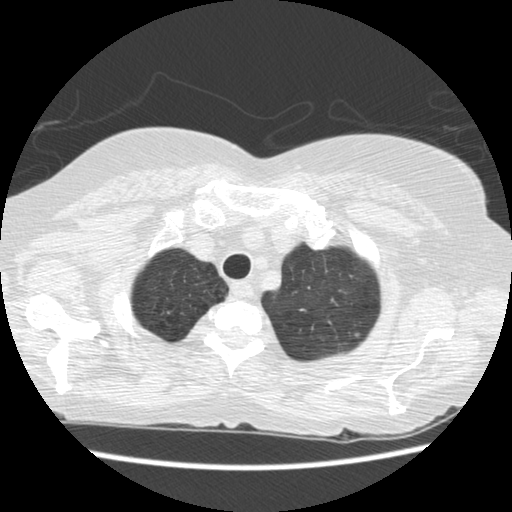
Chest CT, axial plane, 120 kVp, kernel STANDARD. Slice 361/413 from the bottom of the scan; thickness 1.25 mm; image width 320 mm.
Pulmonary nodule at left=352, top=331, right=361, bottom=338 (box = that reader's outline on this slice), outlined by one of the four readers; longest diameter on this slice 6.2 mm. Ratings by that reader, for the whole nodule: texture 5/5 (solid); margin 5/5 (circumscribed); sphericity 4/5; calcification absent; internal structure soft tissue; subtlety 4/5; malignancy likelihood 4/5. Scale key (1–5): texture non-solid→solid, margin indistinct→circumscribed, sphericity linear→round, subtlety extremely subtle→obvious, malignancy likelihood highly unlikely→highly suspicious of cancer. Box edges are in pixels from the top-left corner of the image.